One axial slice (154 of 300, counting up from the lowest) of a chest CT acquired at 120 kVp with the D kernel; the image is 347 mm wide and the slice is 2.00 mm thick.
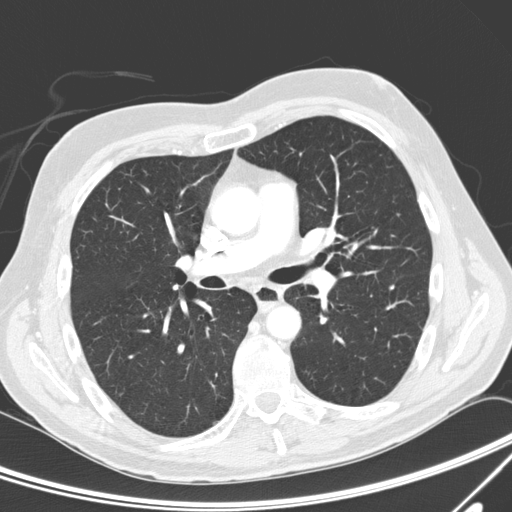
Pulmonary nodule, outlined by all four readers. Box on this slice left=388, top=284, right=395, bottom=291, the union of the readers' outlines on this slice; median longest diameter on this slice 5.1 mm (readers' outlines 4.3–5.5 mm). Median ratings and the readers' spread, for the whole nodule: texture 5/5 (solid), all four readers agreeing; margin 5/5 (circumscribed) from all four readers; sphericity 4/5 at the median of four readers, spread 4/5 to 5/5 (round); calcification: solid calcification (three), absent (one); internal structure soft tissue from all four readers; median subtlety 5/5 (readers ranged 4–5); malignancy likelihood 1/5 at the median of four readers, spread 1–2. Scale key (1–5): texture non-solid→solid, margin indistinct→circumscribed, sphericity linear→round, subtlety extremely subtle→obvious, malignancy likelihood highly unlikely→highly suspicious of cancer. Box edges are in pixels from the top-left corner of the image.